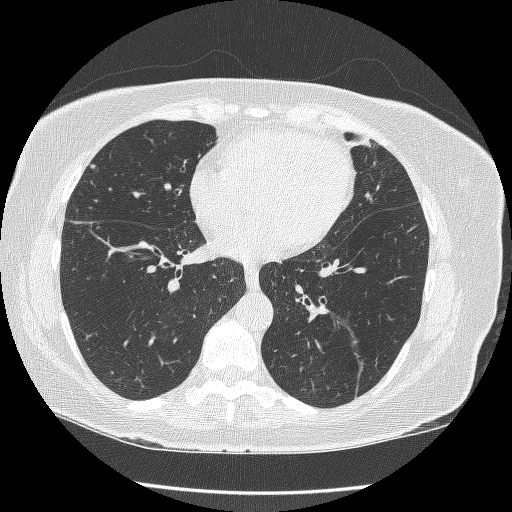
Slice 109/246 of a chest CT, counting up from the lowest; image width 316 mm, slice thickness 1.25 mm. Pulmonary nodule outlined by two of the four readers; box left=90, top=164, right=96, bottom=169 (the union of the readers' outlines on this slice); longest diameter on this slice 4.4 mm across the two outlines. The readers' ratings, as ranges where they differ, for the whole nodule: texture from 4/5 to 5/5 (solid) across the two readers; margin from 3/5 to 5/5 (circumscribed) across the two readers; sphericity 3/5 (ovoid) from both readers; calcification absent, both readers agreeing; internal structure soft tissue, both readers agreeing; subtlety from 1/5 to 4/5 across the two readers; malignancy likelihood 3/5 from both readers. Scale key (1–5): texture non-solid→solid, margin indistinct→circumscribed, sphericity linear→round, subtlety extremely subtle→obvious, malignancy likelihood highly unlikely→highly suspicious of cancer. Box edges are in pixels from the top-left corner of the image.
Acquired at 120 kVp and reconstructed with the BONE kernel.